Axial slice 124 of 157 of a chest CT (slice 1 is the lowest), reconstructed with the B30f kernel at 120 kVp; 2.00 mm slice thickness and 320 mm image width.
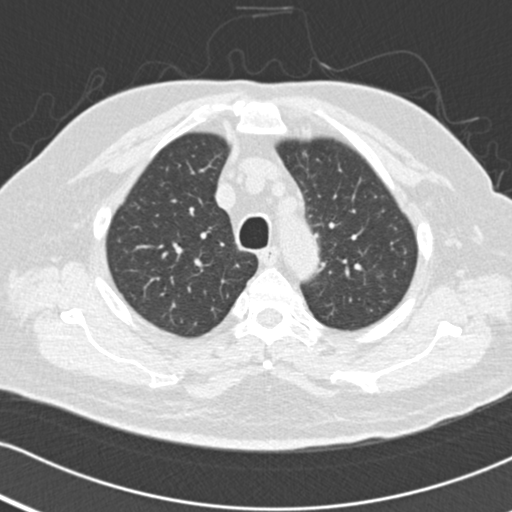
Pulmonary nodule, outlined by two of the four readers. Box on this slice left=302, top=151, right=309, bottom=157, the union of the readers' outlines on this slice; the two outlines give a longest diameter on this slice between 4.5 and 5.4 mm. The readers' ratings, as ranges where they differ, for the whole nodule: texture from 1/5 (non-solid) to 3/5 (part-solid) across the two readers; margin from 2/5 to 4/5 across the two readers; sphericity from 4/5 to 5/5 (round) across the two readers; calcification absent from both readers; internal structure soft tissue, both readers agreeing; subtlety 3/5, both readers agreeing; malignancy likelihood 3/5, both readers agreeing. Scale key (1–5): texture non-solid→solid, margin indistinct→circumscribed, sphericity linear→round, subtlety extremely subtle→obvious, malignancy likelihood highly unlikely→highly suspicious of cancer. Box edges are in pixels from the top-left corner of the image.